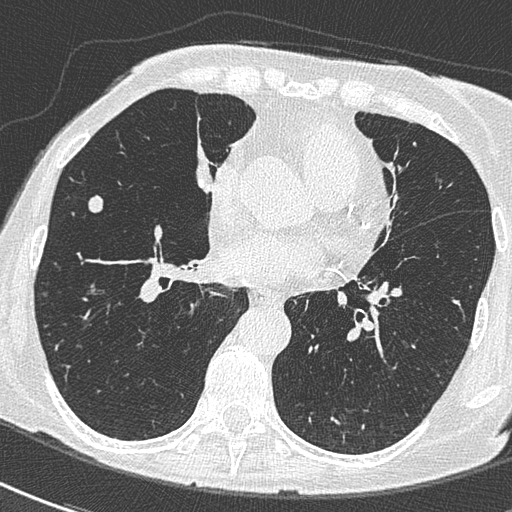
Axial chest CT slice 286 of 588 (counted from the lowest slice); tube voltage 120 kVp, convolution kernel B50f; slices 0.60 mm thick, image width 263 mm.
Pulmonary nodule, outlined by all four readers. Box on this slice left=87, top=194, right=104, bottom=214, the union of the readers' outlines on this slice; longest diameter on this slice 8.6–11.1 mm across the four outlines. Ratings across the readers, for the whole nodule: texture 5/5 (solid) from all four readers; margin from 4/5 to 5/5 (circumscribed) across the four readers; sphericity from 3/5 (ovoid) to 5/5 (round) across the four readers; calcification absent from all four readers; internal structure soft tissue from all four readers; subtlety 4–5/5 (the readers disagree); malignancy likelihood 2–3/5 (the readers disagree). Scale key (1–5): texture non-solid→solid, margin indistinct→circumscribed, sphericity linear→round, subtlety extremely subtle→obvious, malignancy likelihood highly unlikely→highly suspicious of cancer. Box edges are in pixels from the top-left corner of the image.